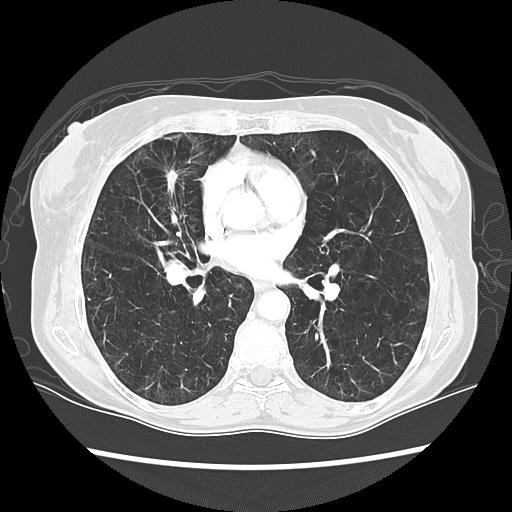
Axial slice 63 of 127 of a chest CT (slice 1 is the lowest), reconstructed with the LUNG kernel at 120 kVp; 2.50 mm slice thickness and 330 mm image width.
Pulmonary nodule outlined by two of the four readers; box left=164, top=168, right=179, bottom=196 (the union of the readers' outlines on this slice); median longest diameter on this slice 16.8 mm (readers' outlines 15.5–18.1 mm). Median ratings and the readers' spread, for the whole nodule: texture 5/5 (solid), both readers agreeing; median margin 2.5/5 (readers ranged 2/5 to 3/5); sphericity 1.5/5 at the median of two readers, spread 1/5 (linear) to 2/5; calcification absent, both readers agreeing; internal structure soft tissue, both readers agreeing; subtlety 5/5 from both readers; malignancy likelihood 3.5/5 at the median of two readers, spread 3–4. Scale key (1–5): texture non-solid→solid, margin indistinct→circumscribed, sphericity linear→round, subtlety extremely subtle→obvious, malignancy likelihood highly unlikely→highly suspicious of cancer. Box edges are in pixels from the top-left corner of the image.